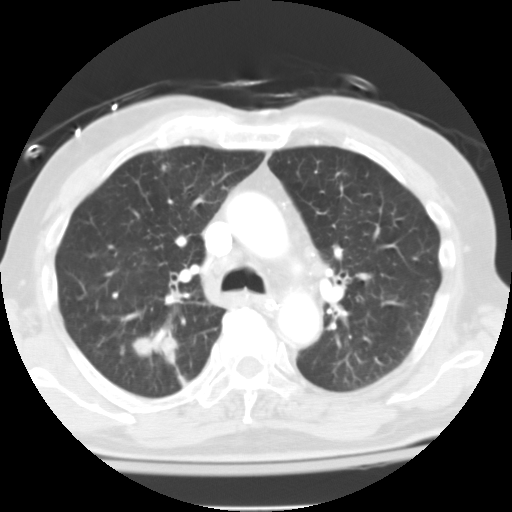
Axial slice 87 of 125 of a chest CT (slice 1 is the lowest), reconstructed with the FC10 kernel at 135 kVp; 3.00 mm slice thickness and 322 mm image width.
Pulmonary nodule, outlined once (the source holds six more outlines, not used). Box on this slice left=131, top=334, right=177, bottom=364, that reader's outline on this slice; longest diameter on this slice 30.9 mm. Ratings by that reader, for the whole nodule: texture 4/5; margin 2/5; sphericity 2/5; calcification absent; internal structure soft tissue; subtlety 5/5; malignancy likelihood 5/5. Scale key (1–5): texture non-solid→solid, margin indistinct→circumscribed, sphericity linear→round, subtlety extremely subtle→obvious, malignancy likelihood highly unlikely→highly suspicious of cancer. Box edges are in pixels from the top-left corner of the image.